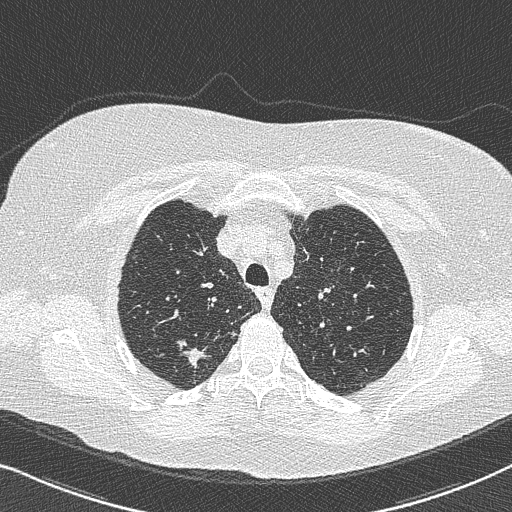
Axial chest CT slice 586 of 733 (counted from the lowest slice); tube voltage 120 kVp, convolution kernel B50f; slices 0.60 mm thick, image width 326 mm.
Pulmonary nodule at left=179, top=346, right=216, bottom=369 (box = the union of the readers' outlines on this slice), outlined by all four readers; median longest diameter on this slice 16.2 mm (readers' outlines 13.0–23.6 mm). Ratings, median across the readers with their spread, for the whole nodule: median texture 5/5 (solid) (readers ranged 4/5 to 5/5 (solid)); median margin 3/5 (readers ranged 1/5 (indistinct) to 4/5); sphericity 3/5 (ovoid) at the median of four readers, spread 2/5 to 5/5 (round); calcification absent from all four readers; internal structure soft tissue, all four readers agreeing; median subtlety 5/5 (readers ranged 4–5); median malignancy likelihood 4/5 (readers ranged 4–5). Scale key (1–5): texture non-solid→solid, margin indistinct→circumscribed, sphericity linear→round, subtlety extremely subtle→obvious, malignancy likelihood highly unlikely→highly suspicious of cancer. Box edges are in pixels from the top-left corner of the image.